Chest CT, axial plane, 135 kVp, kernel FC01. Slice 36/111 from the bottom of the scan; thickness 3.00 mm; image width 366 mm.
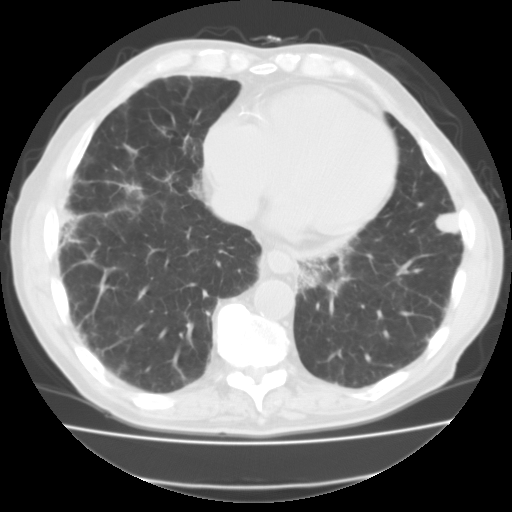
Pulmonary nodule outlined by all four readers; box left=434, top=211, right=460, bottom=235 (the union of the readers' outlines on this slice); the four outlines give a longest diameter on this slice between 19.2 and 20.2 mm. Ratings across the readers, for the whole nodule: texture 5/5 (solid) from all four readers; margin from 4/5 to 5/5 (circumscribed) across the four readers; sphericity from 3/5 (ovoid) to 5/5 (round) across the four readers; calcification absent from all four readers; internal structure soft tissue from all four readers; subtlety 5/5, all four readers agreeing; malignancy likelihood 2–5/5 (the readers disagree). Scale key (1–5): texture non-solid→solid, margin indistinct→circumscribed, sphericity linear→round, subtlety extremely subtle→obvious, malignancy likelihood highly unlikely→highly suspicious of cancer. Box edges are in pixels from the top-left corner of the image.